Chest CT, axial plane, 120 kVp, kernel B50f. Slice 291/588 from the bottom of the scan; thickness 0.60 mm; image width 263 mm.
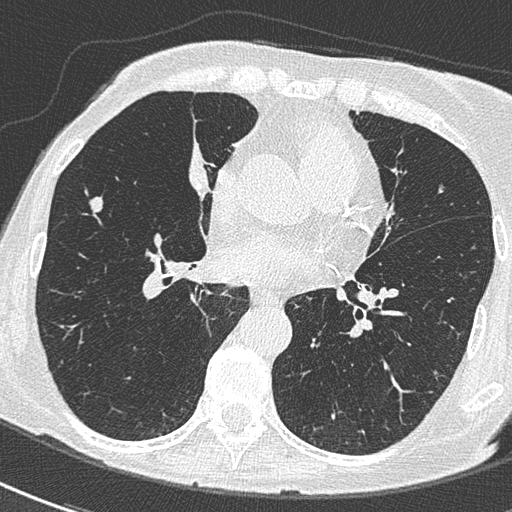
Pulmonary nodule, outlined by all four readers. Box on this slice left=88, top=194, right=104, bottom=213, the union of the readers' outlines on this slice; median longest diameter on this slice 9.1 mm (readers' outlines 8.8–10.4 mm). Ratings, median across the readers with their spread, for the whole nodule: texture 5/5 (solid) from all four readers; median margin 5/5 (circumscribed) (readers ranged 4/5 to 5/5 (circumscribed)); median sphericity 3.5/5 (readers ranged 3/5 (ovoid) to 5/5 (round)); calcification absent from all four readers; internal structure soft tissue from all four readers; median subtlety 5/5 (readers ranged 4–5); median malignancy likelihood 3/5 (readers ranged 2–3). Scale key (1–5): texture non-solid→solid, margin indistinct→circumscribed, sphericity linear→round, subtlety extremely subtle→obvious, malignancy likelihood highly unlikely→highly suspicious of cancer. Box edges are in pixels from the top-left corner of the image.